Chest CT, axial plane, 120 kVp, kernel STANDARD. Slice 255/535 from the bottom of the scan; thickness 1.25 mm; image width 340 mm.
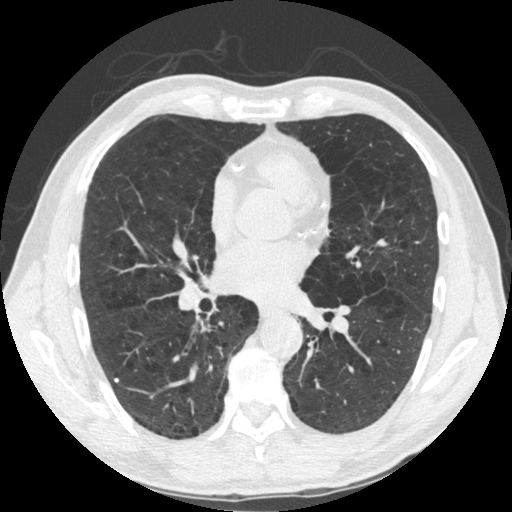
Pulmonary nodule, outlined by one of the four readers. Box on this slice left=114, top=378, right=119, bottom=383, that reader's outline on this slice; longest diameter on this slice 3.9 mm. Ratings by that reader, for the whole nodule: texture 5/5 (solid); margin 5/5 (circumscribed); sphericity 5/5 (round); calcification solid calcification; internal structure soft tissue; subtlety 5/5; malignancy likelihood 1/5. Scale key (1–5): texture non-solid→solid, margin indistinct→circumscribed, sphericity linear→round, subtlety extremely subtle→obvious, malignancy likelihood highly unlikely→highly suspicious of cancer. Box edges are in pixels from the top-left corner of the image.